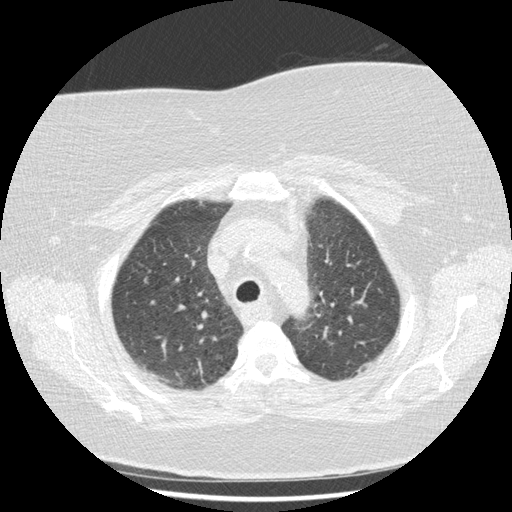
Axial chest CT slice 345 of 417 (counted from the lowest slice); tube voltage 120 kVp, convolution kernel STANDARD; slices 1.25 mm thick, image width 360 mm.
Pulmonary nodule, outlined by three of the four readers. Box on this slice left=143, top=276, right=149, bottom=284, the union of the readers' outlines on this slice; longest diameter on this slice 5.4–6.0 mm across the three outlines. The readers' ratings, as ranges where they differ, for the whole nodule: texture from 4/5 to 5/5 (solid) across the three readers; margin from 2/5 to 4/5 across the three readers; sphericity from 2/5 to 4/5 across the three readers; calcification absent, all three readers agreeing; internal structure soft tissue, all three readers agreeing; subtlety from 3/5 to 5/5 across the three readers; malignancy likelihood rated between 2 and 3 out of 5 by the three readers. Scale key (1–5): texture non-solid→solid, margin indistinct→circumscribed, sphericity linear→round, subtlety extremely subtle→obvious, malignancy likelihood highly unlikely→highly suspicious of cancer. Box edges are in pixels from the top-left corner of the image.